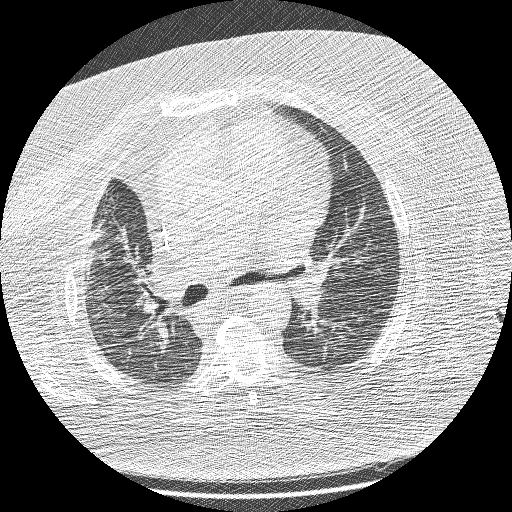
Axial chest CT slice 124 of 208 (counted from the lowest slice); 1.25 mm thick, image width 370 mm. Pulmonary nodule at left=90, top=220, right=108, bottom=245 (box = the one reader's outline on this slice), outlined by all four readers, one of them on this slice; longest diameter on this slice 21.8 mm. The readers' ratings, as ranges where they differ, for the whole nodule: texture 5/5 (solid) from all four readers; margin from 1/5 (indistinct) to 3/5 across the four readers; sphericity from 3/5 (ovoid) to 4/5 across the four readers; calcification absent from all four readers; internal structure soft tissue from all four readers; subtlety 5/5, all four readers agreeing; malignancy likelihood 5/5 from all four readers. Scale key (1–5): texture non-solid→solid, margin indistinct→circumscribed, sphericity linear→round, subtlety extremely subtle→obvious, malignancy likelihood highly unlikely→highly suspicious of cancer. Box edges are in pixels from the top-left corner of the image.
Acquired at 120 kVp and reconstructed with the BONE kernel.